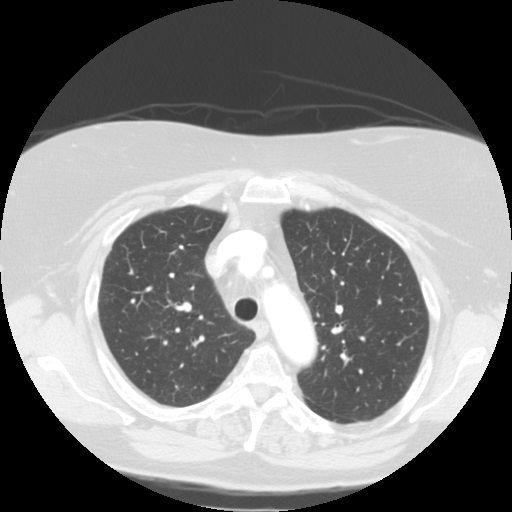
Axial slice 86 of 121 of a chest CT (slice 1 is the lowest), reconstructed with the STANDARD kernel at 120 kVp; 2.50 mm slice thickness and 340 mm image width.
No nodule of 3 mm or larger was outlined by any of the four readers on this slice.